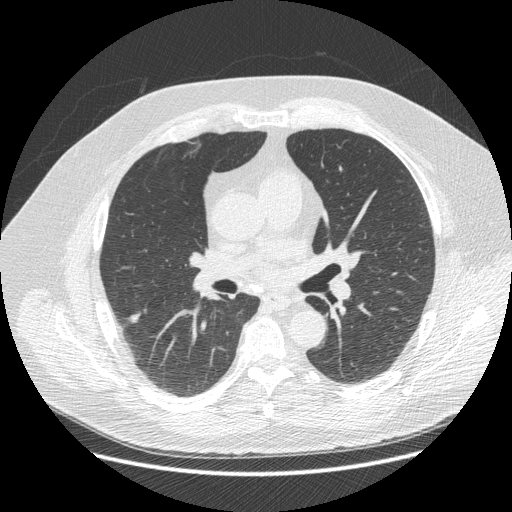
One axial slice (281 of 477, counting up from the lowest) of a chest CT acquired at 120 kVp with the STANDARD kernel; the image is 400 mm wide and the slice is 1.25 mm thick.
Pulmonary nodule at left=129, top=312, right=142, bottom=324 (box = the union of the readers' outlines on this slice), outlined by all four readers; median longest diameter on this slice 10.3 mm (readers' outlines 9.4–11.6 mm). Median ratings and the readers' spread, for the whole nodule: texture 4/5 at the median of four readers, spread 1/5 (non-solid) to 5/5 (solid); median margin 3.5/5 (readers ranged 2/5 to 5/5 (circumscribed)); median sphericity 2.5/5 (readers ranged 2/5 to 4/5); calcification absent from all four readers; internal structure soft tissue, all four readers agreeing; subtlety 4.5/5 at the median of four readers, spread 3–5; median malignancy likelihood 3.5/5 (readers ranged 2–4). Scale key (1–5): texture non-solid→solid, margin indistinct→circumscribed, sphericity linear→round, subtlety extremely subtle→obvious, malignancy likelihood highly unlikely→highly suspicious of cancer. Box edges are in pixels from the top-left corner of the image.